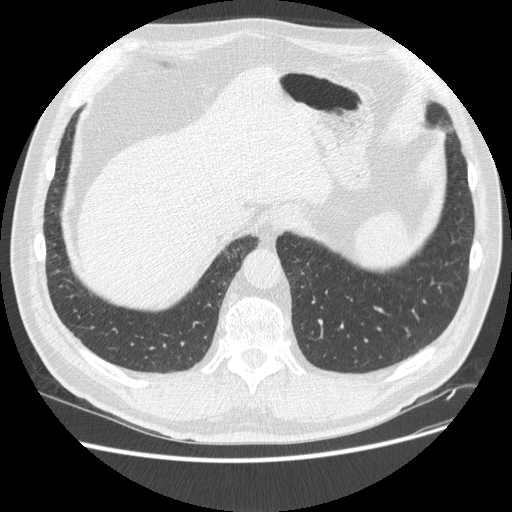
Slice 119/513 of a chest CT, counting up from the lowest; image width 380 mm, slice thickness 1.25 mm. Pulmonary nodule at left=404, top=328, right=410, bottom=338 (box = that reader's outline on this slice), outlined by one of the four readers; longest diameter on this slice 8.3 mm. Ratings by that reader, for the whole nodule: texture 5/5 (solid); margin 4/5; sphericity 4/5; calcification absent; internal structure soft tissue; subtlety 4/5; malignancy likelihood 3/5. Scale key (1–5): texture non-solid→solid, margin indistinct→circumscribed, sphericity linear→round, subtlety extremely subtle→obvious, malignancy likelihood highly unlikely→highly suspicious of cancer. Box edges are in pixels from the top-left corner of the image.
Acquired at 120 kVp and reconstructed with the STANDARD kernel.